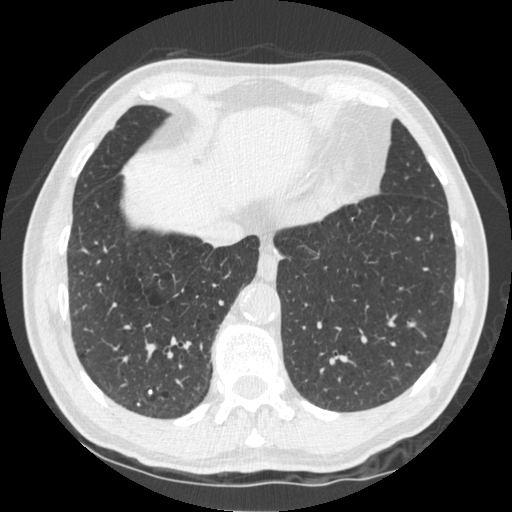
Axial chest CT slice 138 of 535 (counted from the lowest slice); 1.25 mm thick, image width 340 mm. Pulmonary nodule, outlined by two of the four readers. Box on this slice left=148, top=389, right=153, bottom=395, the union of the readers' outlines on this slice; longest diameter on this slice 4.5 mm on average over the two outlines (4.5 mm). Ratings, by the readers' most common answer with dissent counted, for the whole nodule: texture 5/5 (solid) from both readers; margin 5/5 (circumscribed), both readers agreeing; sphericity 5/5 (round), both readers agreeing; calcification solid calcification from both readers; internal structure soft tissue from both readers; subtlety split among the readers: 4/5 (one), 5/5 (one); malignancy likelihood 1/5, both readers agreeing. Scale key (1–5): texture non-solid→solid, margin indistinct→circumscribed, sphericity linear→round, subtlety extremely subtle→obvious, malignancy likelihood highly unlikely→highly suspicious of cancer. Box edges are in pixels from the top-left corner of the image.
Acquired at 120 kVp and reconstructed with the STANDARD kernel.